Axial chest CT slice 258 of 465 (counted from the lowest slice); tube voltage 120 kVp, convolution kernel STANDARD; slices 1.25 mm thick, image width 300 mm.
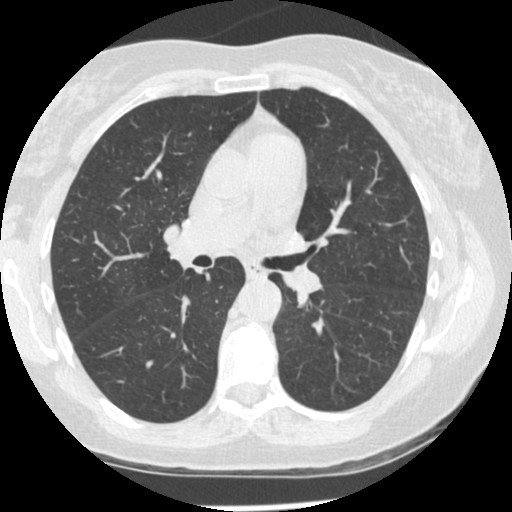
No nodule 3 mm or larger was outlined here by any reader.